Axial slice 53 of 133 of a chest CT (slice 1 is the lowest), reconstructed with the LUNG kernel at 120 kVp; 2.50 mm slice thickness and 360 mm image width.
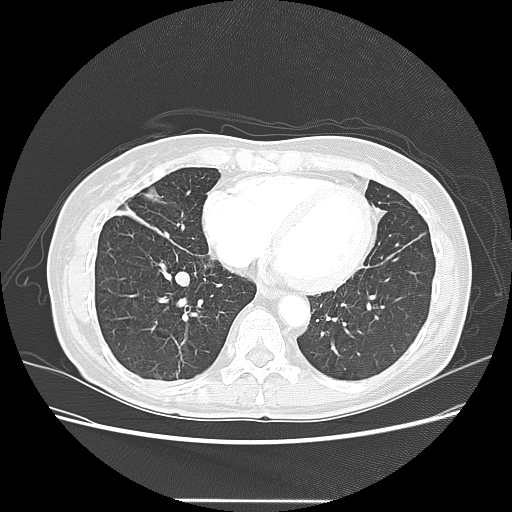
Pulmonary nodule, outlined by all four readers. Box on this slice left=175, top=270, right=190, bottom=288, the union of the readers' outlines on this slice; median longest diameter on this slice 12.0 mm (readers' outlines 12.0–13.3 mm). Ratings, median across the readers with their spread, for the whole nodule: texture 5/5 (solid) from all four readers; median margin 4/5 (readers ranged 4/5 to 5/5 (circumscribed)); median sphericity 4.5/5 (readers ranged 4/5 to 5/5 (round)); calcification absent from all four readers; internal structure soft tissue from all four readers; subtlety 4.5/5 at the median of four readers, spread 4–5; malignancy likelihood 3.5/5 at the median of four readers, spread 3–5. Scale key (1–5): texture non-solid→solid, margin indistinct→circumscribed, sphericity linear→round, subtlety extremely subtle→obvious, malignancy likelihood highly unlikely→highly suspicious of cancer. Box edges are in pixels from the top-left corner of the image.